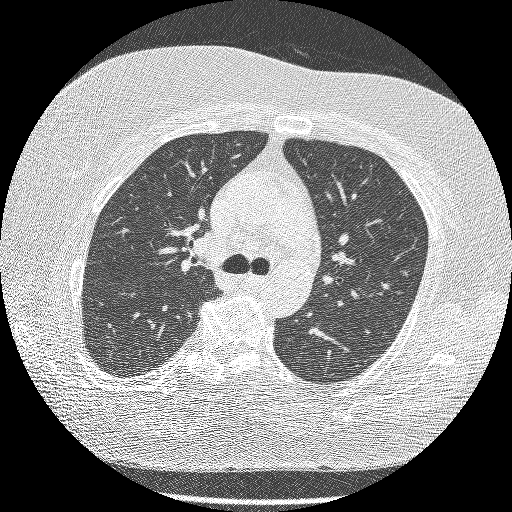
This is axial slice 136 of 195 (slice 1 is the lowest) of a chest CT; the image is 330 mm wide and the slice is 1.25 mm thick. None of the four readers outlined a nodule of 3 mm or more on this slice.
Acquired at 120 kVp and reconstructed with the BONE kernel.